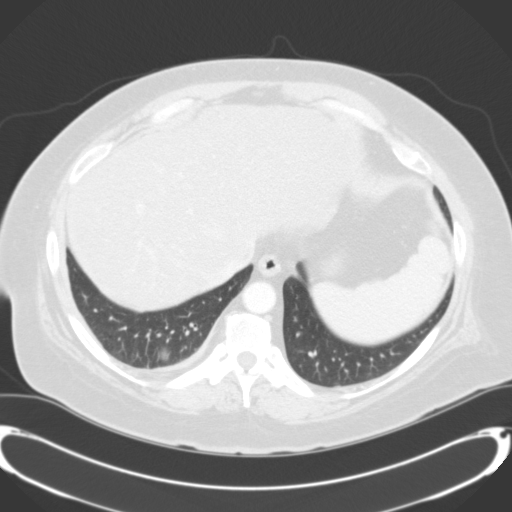
Chest CT, axial plane, 120 kVp, kernel B31f. Slice 53/124 from the bottom of the scan; thickness 3.00 mm; image width 391 mm.
Pulmonary nodule, outlined by three of the four readers. Box on this slice left=159, top=349, right=170, bottom=361, the union of the readers' outlines on this slice; longest diameter on this slice 7.7–10.6 mm across the three outlines. Ratings across the readers, for the whole nodule: texture from 4/5 to 5/5 (solid) across the three readers; margin from 4/5 to 5/5 (circumscribed) across the three readers; sphericity 4/5 from all three readers; calcification absent, all three readers agreeing; internal structure soft tissue from all three readers; subtlety 5/5 from all three readers; malignancy likelihood 3–5/5 (the readers disagree). Scale key (1–5): texture non-solid→solid, margin indistinct→circumscribed, sphericity linear→round, subtlety extremely subtle→obvious, malignancy likelihood highly unlikely→highly suspicious of cancer. Box edges are in pixels from the top-left corner of the image.